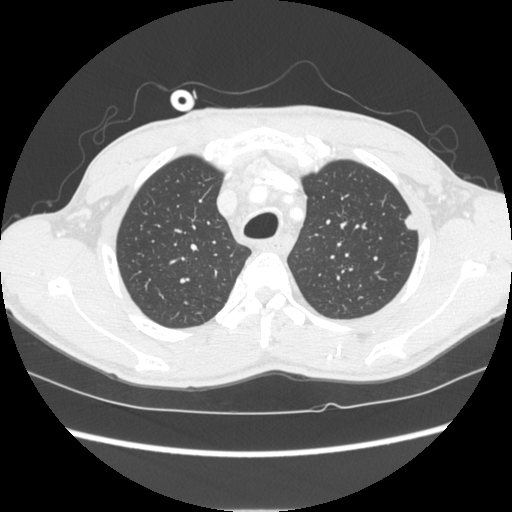
Axial chest CT slice 208 of 261 (counted from the lowest slice); 1.25 mm thick, image width 350 mm. Pulmonary nodule outlined by all four readers; box left=404, top=214, right=416, bottom=231 (the union of the readers' outlines on this slice); median longest diameter on this slice 11.8 mm (readers' outlines 11.3–12.1 mm). Median ratings and the readers' spread, for the whole nodule: texture 5/5 (solid), all four readers agreeing; margin 5/5 (circumscribed), all four readers agreeing; median sphericity 4/5 (readers ranged 3/5 (ovoid) to 5/5 (round)); calcification absent from all four readers; internal structure soft tissue from all four readers; median subtlety 4.5/5 (readers ranged 3–5); malignancy likelihood 3.5/5 at the median of four readers, spread 2–5. Scale key (1–5): texture non-solid→solid, margin indistinct→circumscribed, sphericity linear→round, subtlety extremely subtle→obvious, malignancy likelihood highly unlikely→highly suspicious of cancer. Box edges are in pixels from the top-left corner of the image.
Acquired at 120 kVp and reconstructed with the STANDARD kernel.